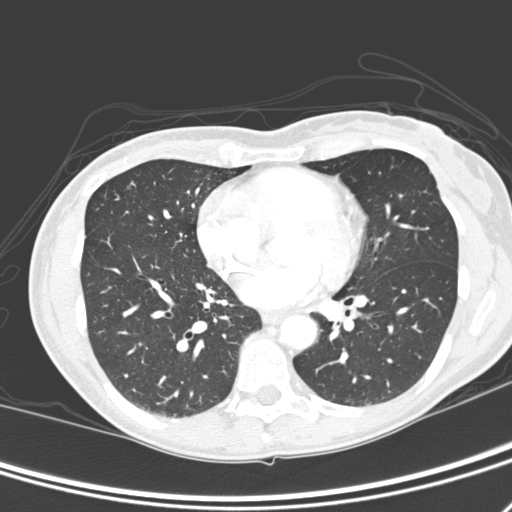
One axial slice (140 of 290, counting up from the lowest) of a chest CT acquired at 120 kVp with the D kernel; the image is 313 mm wide and the slice is 1.00 mm thick.
Pulmonary nodule outlined by two of the four readers; box left=126, top=180, right=136, bottom=190 (the union of the readers' outlines on this slice); longest diameter on this slice 6.8 mm on average over the two outlines (6.6–7.0 mm). Ratings, by the readers' most common answer with dissent counted, for the whole nodule: texture 5/5 (solid), both readers agreeing; margin split among the readers: 3/5 (one), 5/5 (circumscribed) (one); sphericity split among the readers: 4/5 (one), 5/5 (round) (one); calcification absent, both readers agreeing; internal structure split among the readers: air (one), soft tissue (one); subtlety split among the readers: 2/5 (one), 4/5 (one); malignancy likelihood 3/5 from both readers. Scale key (1–5): texture non-solid→solid, margin indistinct→circumscribed, sphericity linear→round, subtlety extremely subtle→obvious, malignancy likelihood highly unlikely→highly suspicious of cancer. Box edges are in pixels from the top-left corner of the image.